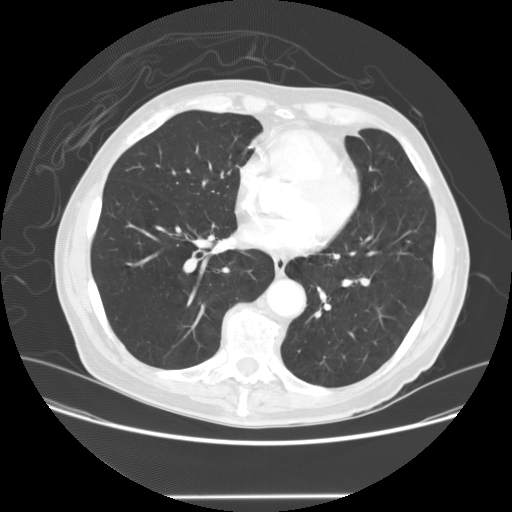
One axial slice (68 of 147, counting up from the lowest) of a chest CT acquired at 120 kVp with the STANDARD kernel; the image is 400 mm wide and the slice is 2.50 mm thick.
The readers outlined no nodule of 3 mm or more on this slice.